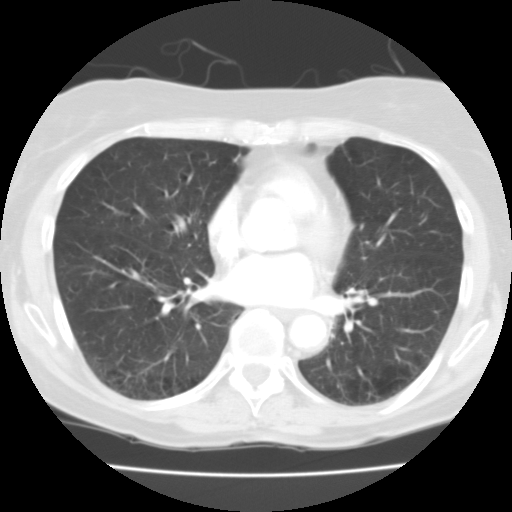
Axial chest CT slice 51 of 109 (counted from the lowest slice); tube voltage 135 kVp, convolution kernel FC01; slices 3.00 mm thick, image width 314 mm.
No nodule 3 mm or larger was outlined here by any reader.